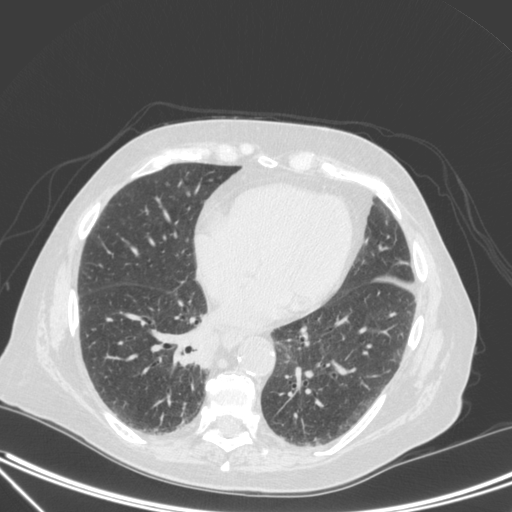
Axial slice 120 of 350 of a chest CT (slice 1 is the lowest), reconstructed with the C kernel at 120 kVp; 1.50 mm slice thickness and 371 mm image width.
Pulmonary nodule outlined by one of the four readers; box left=193, top=336, right=219, bottom=367 (that reader's outline on this slice); longest diameter on this slice 26.7 mm. That reader's ratings, for the whole nodule: texture 5/5 (solid); margin 3/5; sphericity 3/5 (ovoid); calcification absent; internal structure soft tissue; subtlety 5/5; malignancy likelihood 4/5. Scale key (1–5): texture non-solid→solid, margin indistinct→circumscribed, sphericity linear→round, subtlety extremely subtle→obvious, malignancy likelihood highly unlikely→highly suspicious of cancer. Box edges are in pixels from the top-left corner of the image.